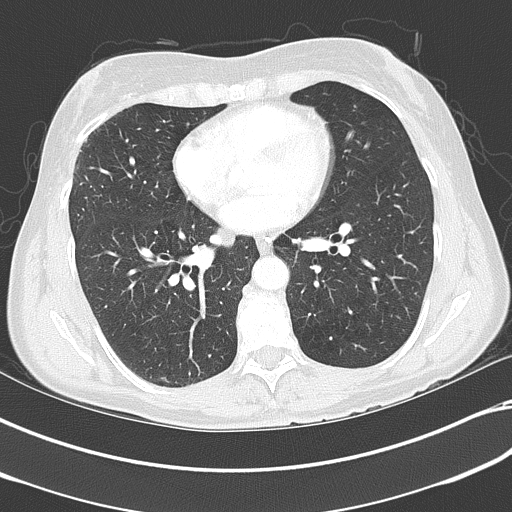
Axial chest CT slice 176 of 351 (counted from the lowest slice); 2.00 mm thick, image width 329 mm. Pulmonary nodule outlined by two of the four readers; box left=154, top=230, right=158, bottom=234 (the union of the readers' outlines on this slice); median longest diameter on this slice 2.8 mm (readers' outlines 2.3–3.2 mm). Ratings, median across the readers with their spread, for the whole nodule: texture 5/5 (solid), both readers agreeing; median margin 4.5/5 (readers ranged 4/5 to 5/5 (circumscribed)); median sphericity 4.5/5 (readers ranged 4/5 to 5/5 (round)); calcification split among the readers: solid calcification (one), absent (one); internal structure soft tissue, both readers agreeing; subtlety 4/5, both readers agreeing; median malignancy likelihood 1.5/5 (readers ranged 1–2). Scale key (1–5): texture non-solid→solid, margin indistinct→circumscribed, sphericity linear→round, subtlety extremely subtle→obvious, malignancy likelihood highly unlikely→highly suspicious of cancer. Box edges are in pixels from the top-left corner of the image.
Tube voltage 120 kVp; convolution kernel B70f.